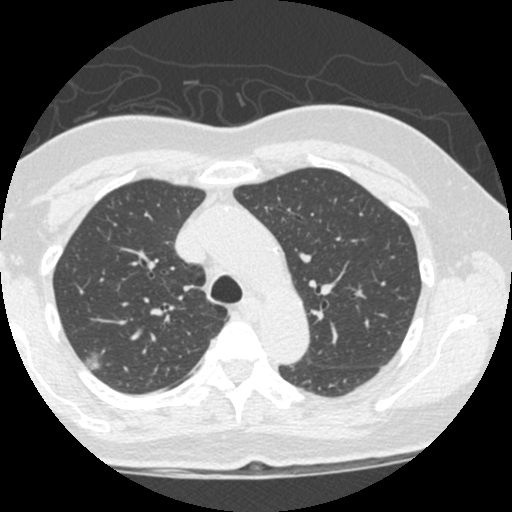
This is axial slice 374 of 490 (slice 1 is the lowest) of a chest CT; the image is 280 mm wide and the slice is 1.25 mm thick. Pulmonary nodule outlined by three of the four readers; box left=84, top=351, right=102, bottom=371 (the union of the readers' outlines on this slice); longest diameter on this slice 11.0 mm on average over the three outlines (10.0–12.3 mm). The readers' prevailing ratings and who disagreed, for the whole nodule: texture 1/5 (non-solid) by two of three readers; the rest gave 5/5 (solid) (one); most readers (two of three) put margin at 2/5, others 4/5 (one); sphericity split among the readers: 3/5 (ovoid) (one), 4/5 (one), 5/5 (round) (one); calcification absent, all three readers agreeing; internal structure soft tissue, all three readers agreeing; most readers (two of three) put subtlety at 5/5, others 1/5 (one); malignancy likelihood split among the readers: 2/5 (one), 3/5 (one), 5/5 (one). Scale key (1–5): texture non-solid→solid, margin indistinct→circumscribed, sphericity linear→round, subtlety extremely subtle→obvious, malignancy likelihood highly unlikely→highly suspicious of cancer. Box edges are in pixels from the top-left corner of the image.
Tube voltage 120 kVp; convolution kernel STANDARD.